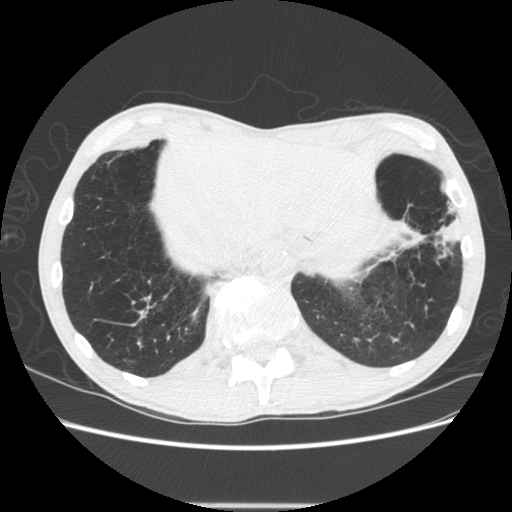
Axial chest CT slice 124 of 605 (counted from the lowest slice); tube voltage 120 kVp, convolution kernel STANDARD; slices 1.25 mm thick, image width 360 mm.
Pulmonary nodule outlined by one of the four readers; box left=438, top=217, right=459, bottom=243 (that reader's outline on this slice); longest diameter on this slice 20.1 mm. Ratings by that reader, for the whole nodule: texture 4/5; margin 4/5; sphericity 2/5; calcification absent; internal structure soft tissue; subtlety 5/5; malignancy likelihood 4/5. Scale key (1–5): texture non-solid→solid, margin indistinct→circumscribed, sphericity linear→round, subtlety extremely subtle→obvious, malignancy likelihood highly unlikely→highly suspicious of cancer. Box edges are in pixels from the top-left corner of the image.